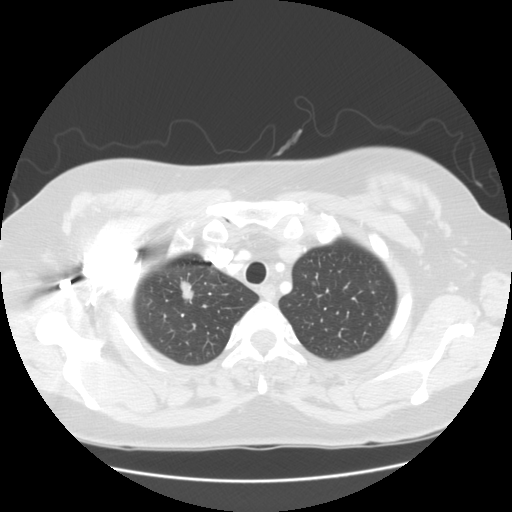
Axial slice 122 of 139 of a chest CT (slice 1 is the lowest), reconstructed with the STANDARD kernel at 120 kVp; 2.50 mm slice thickness and 360 mm image width.
Pulmonary nodule at left=180, top=280, right=194, bottom=300 (box = the union of the readers' outlines on this slice), outlined by all four readers; median longest diameter on this slice 14.3 mm (readers' outlines 13.7–14.8 mm). Ratings, median across the readers with their spread, for the whole nodule: median texture 4.5/5 (readers ranged 3/5 (part-solid) to 5/5 (solid)); margin 4/5 at the median of four readers, spread 3/5 to 5/5 (circumscribed); median sphericity 3.5/5 (readers ranged 3/5 (ovoid) to 5/5 (round)); calcification absent, all four readers agreeing; internal structure soft tissue, all four readers agreeing; subtlety 5/5 at the median of four readers, spread 4–5; median malignancy likelihood 4.5/5 (readers ranged 3–5). Scale key (1–5): texture non-solid→solid, margin indistinct→circumscribed, sphericity linear→round, subtlety extremely subtle→obvious, malignancy likelihood highly unlikely→highly suspicious of cancer. Box edges are in pixels from the top-left corner of the image.